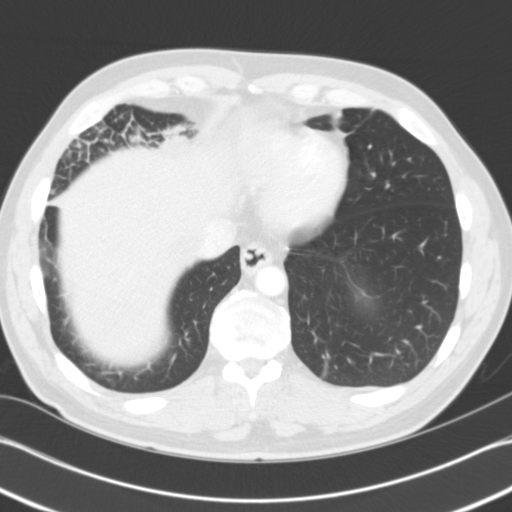
Chest CT, axial plane, 120 kVp, kernel B31f. Slice 42/121 from the bottom of the scan; thickness 3.00 mm; image width 345 mm.
Pulmonary nodule outlined by all four readers, one of them on this slice; box left=385, top=181, right=390, bottom=188 (the one reader's outline on this slice); longest diameter on this slice 5.4 mm. Ratings, median across the readers with their spread, for the whole nodule: texture 5/5 (solid), all four readers agreeing; margin 5/5 (circumscribed) from all four readers; median sphericity 4.5/5 (readers ranged 4/5 to 5/5 (round)); calcification solid calcification, all four readers agreeing; internal structure soft tissue from all four readers; subtlety 5/5, all four readers agreeing; malignancy likelihood 1/5 from all four readers. Scale key (1–5): texture non-solid→solid, margin indistinct→circumscribed, sphericity linear→round, subtlety extremely subtle→obvious, malignancy likelihood highly unlikely→highly suspicious of cancer. Box edges are in pixels from the top-left corner of the image.